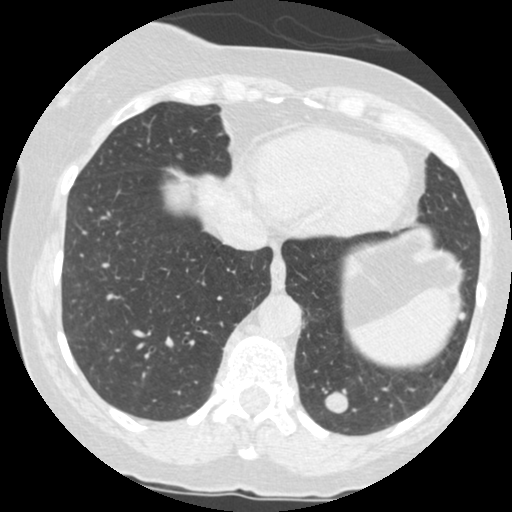
Axial chest CT slice 121 of 484 (counted from the lowest slice); tube voltage 120 kVp, convolution kernel STANDARD; slices 1.25 mm thick, image width 300 mm.
Two pulmonary nodules are outlined on this slice; from the image's left to its right: (1) Pulmonary nodule, outlined by all four readers. Box on this slice left=323, top=389, right=350, bottom=413, the union of the readers' outlines on this slice; median longest diameter on this slice 15.0 mm (readers' outlines 13.4–16.5 mm). Ratings, median across the readers with their spread, for the whole nodule: texture 5/5 (solid) from all four readers; margin 5/5 (circumscribed), all four readers agreeing; median sphericity 4/5 (readers ranged 3/5 (ovoid) to 5/5 (round)); calcification absent from all four readers; internal structure soft tissue, all four readers agreeing; subtlety 5/5 from all four readers; median malignancy likelihood 4/5 (readers ranged 2–5). (2) Pulmonary nodule at left=458, top=312, right=466, bottom=322 (box = the union of the readers' outlines on this slice), outlined by all four readers; longest diameter on this slice 5.4 mm on average over the four outlines (4.2–6.3 mm). The readers' prevailing ratings and who disagreed, for the whole nodule: most readers (three of four) put texture at 5/5 (solid), others 4/5 (one); margin split among the readers: 4/5 (two), 5/5 (circumscribed) (two); sphericity 4/5 by two of four readers; the rest gave 3/5 (ovoid) (one), 5/5 (round) (one); calcification absent, all four readers agreeing; internal structure soft tissue from all four readers; subtlety 4/5 by two of four readers; the rest gave 2/5 (one), 3/5 (one); malignancy likelihood 3/5 by two of four readers; the rest gave 1/5 (one), 2/5 (one). Scale key (1–5): texture non-solid→solid, margin indistinct→circumscribed, sphericity linear→round, subtlety extremely subtle→obvious, malignancy likelihood highly unlikely→highly suspicious of cancer. Box edges are in pixels from the top-left corner of the image.